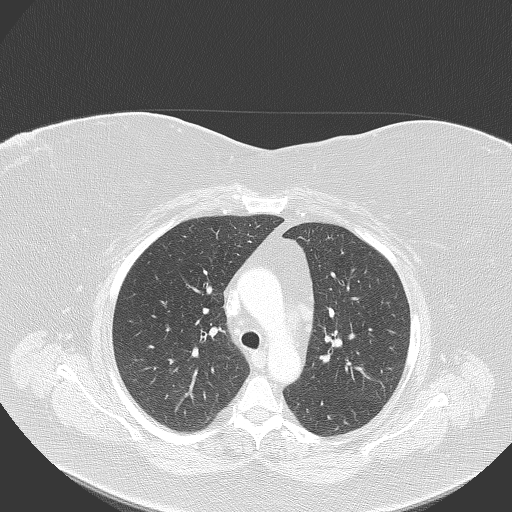
Slice 237/320 of a chest CT, counting up from the lowest; image width 393 mm, slice thickness 2.00 mm. Pulmonary nodule, outlined by two of the four readers. Box on this slice left=204, top=417, right=211, bottom=423, the union of the readers' outlines on this slice; longest diameter on this slice 4.4 mm on average over the two outlines (2.2–6.6 mm). The readers' prevailing ratings and who disagreed, for the whole nodule: texture split among the readers: 1/5 (non-solid) (one), 4/5 (one); margin split among the readers: 2/5 (one), 3/5 (one); sphericity split among the readers: 3/5 (ovoid) (one), 5/5 (round) (one); calcification absent, both readers agreeing; internal structure soft tissue, both readers agreeing; subtlety split among the readers: 1/5 (one), 3/5 (one); malignancy likelihood split among the readers: 2/5 (one), 3/5 (one). Scale key (1–5): texture non-solid→solid, margin indistinct→circumscribed, sphericity linear→round, subtlety extremely subtle→obvious, malignancy likelihood highly unlikely→highly suspicious of cancer. Box edges are in pixels from the top-left corner of the image.
Scan settings: 120 kVp, B70f reconstruction kernel.